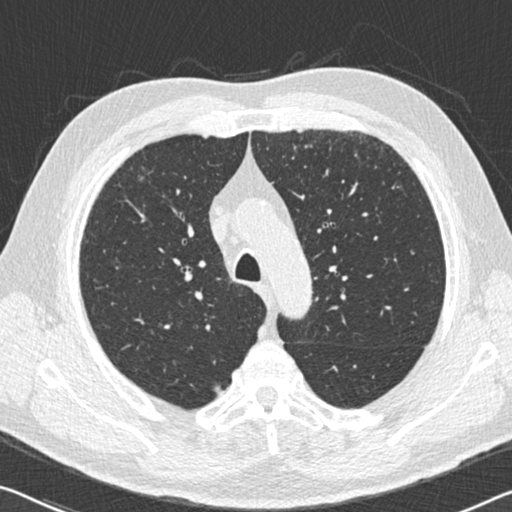
Slice 417/536 of a chest CT, counting up from the lowest; image width 336 mm, slice thickness 0.75 mm. Pulmonary nodule, outlined by three of the four readers, one of them on this slice. Box on this slice left=381, top=180, right=385, bottom=186, the one reader's outline on this slice; longest diameter on this slice 4.4 mm. Ratings, by the readers' most common answer with dissent counted, for the whole nodule: texture 5/5 (solid), all three readers agreeing; most readers (two of three) put margin at 5/5 (circumscribed), others 4/5 (one); sphericity 2/5 by two of three readers; the rest gave 3/5 (ovoid) (one); calcification absent by two of three readers, non-central calcification (one); internal structure soft tissue from all three readers; subtlety split among the readers: 2/5 (one), 3/5 (one), 5/5 (one); most readers (two of three) put malignancy likelihood at 2/5, others 3/5 (one). Scale key (1–5): texture non-solid→solid, margin indistinct→circumscribed, sphericity linear→round, subtlety extremely subtle→obvious, malignancy likelihood highly unlikely→highly suspicious of cancer. Box edges are in pixels from the top-left corner of the image.
Tube voltage 120 kVp; convolution kernel B30f.